One axial slice (97 of 133, counting up from the lowest) of a chest CT acquired at 120 kVp with the STANDARD kernel; the image is 380 mm wide and the slice is 2.50 mm thick.
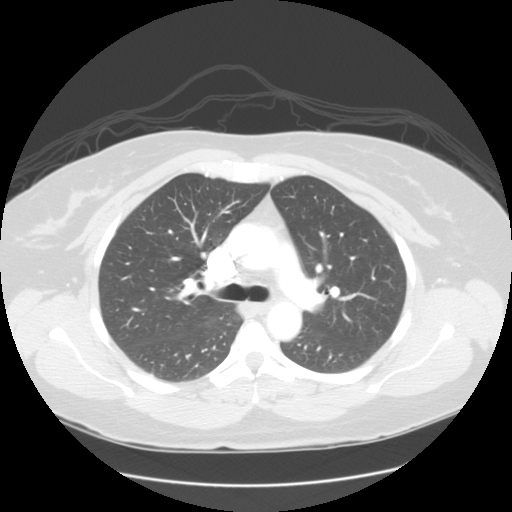
None of the four readers outlined a nodule of 3 mm or more on this slice.